Axial slice 202 of 253 of a chest CT (slice 1 is the lowest), reconstructed with the BONE kernel at 120 kVp; 1.25 mm slice thickness and 320 mm image width.
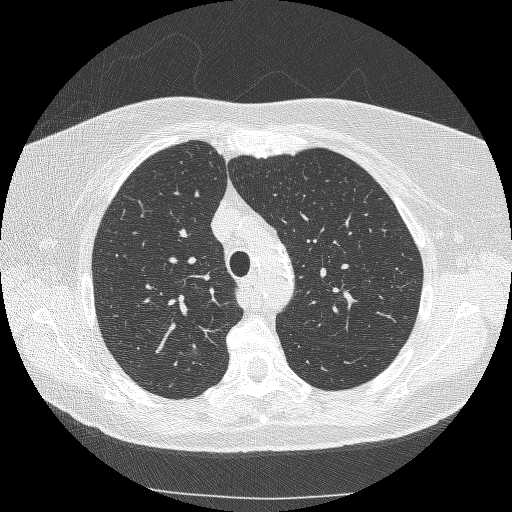
Pulmonary nodule, outlined by one of the four readers. Box on this slice left=188, top=349, right=201, bottom=359, that reader's outline on this slice; longest diameter on this slice 8.9 mm. Ratings by that reader, for the whole nodule: texture 1/5 (non-solid); margin 1/5 (indistinct); sphericity 4/5; calcification absent; internal structure soft tissue; subtlety 3/5; malignancy likelihood 3/5. Scale key (1–5): texture non-solid→solid, margin indistinct→circumscribed, sphericity linear→round, subtlety extremely subtle→obvious, malignancy likelihood highly unlikely→highly suspicious of cancer. Box edges are in pixels from the top-left corner of the image.